Axial chest CT slice 46 of 162 (counted from the lowest slice); tube voltage 120 kVp, convolution kernel BONE; slices 1.25 mm thick, image width 360 mm.
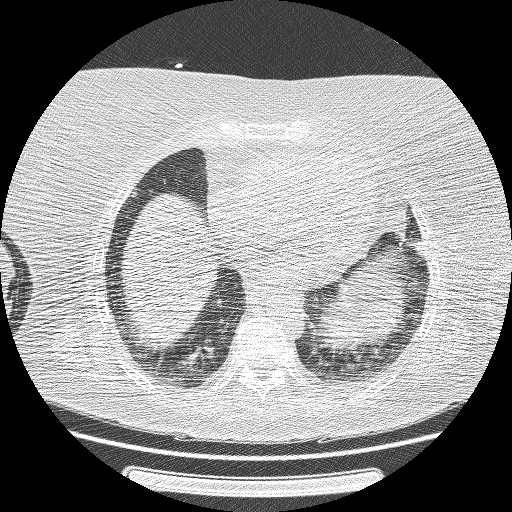
Pulmonary nodule outlined by two of the four readers, one of them on this slice; box left=389, top=216, right=411, bottom=245 (the one reader's outline on this slice); longest diameter on this slice 21.2 mm. The readers' ratings, as ranges where they differ, for the whole nodule: texture 5/5 (solid), both readers agreeing; margin from 3/5 to 4/5 across the two readers; sphericity from 3/5 (ovoid) to 4/5 across the two readers; calcification absent from both readers; internal structure soft tissue from both readers; subtlety 4–5/5 (the readers disagree); malignancy likelihood 3/5, both readers agreeing. Scale key (1–5): texture non-solid→solid, margin indistinct→circumscribed, sphericity linear→round, subtlety extremely subtle→obvious, malignancy likelihood highly unlikely→highly suspicious of cancer. Box edges are in pixels from the top-left corner of the image.